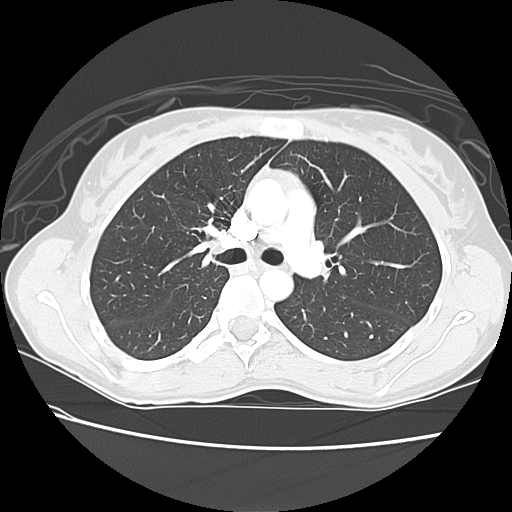
Axial chest CT slice 91 of 140 (counted from the lowest slice); 2.50 mm thick, image width 320 mm. No nodule of 3 mm or larger was outlined by any of the four readers on this slice.
Scan settings: 120 kVp, LUNG reconstruction kernel.